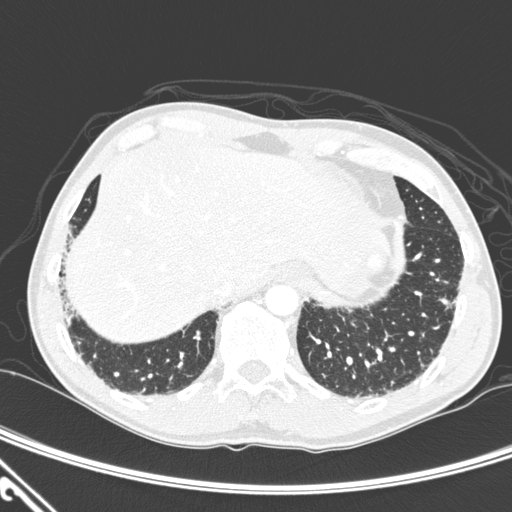
Chest CT, axial plane, 120 kVp, kernel D. Slice 50/276 from the bottom of the scan; thickness 1.00 mm; image width 327 mm.
Pulmonary nodule outlined by two of the four readers; box left=439, top=298, right=449, bottom=305 (the union of the readers' outlines on this slice); median longest diameter on this slice 6.6 mm (readers' outlines 6.0–7.1 mm). Median ratings and the readers' spread, for the whole nodule: texture 5/5 (solid), both readers agreeing; median margin 2.5/5 (readers ranged 2/5 to 3/5); sphericity 3/5 (ovoid) at the median of two readers, spread 2/5 to 4/5; calcification absent from both readers; internal structure soft tissue from both readers; median subtlety 4/5 (readers ranged 3–5); malignancy likelihood 3/5, both readers agreeing. Scale key (1–5): texture non-solid→solid, margin indistinct→circumscribed, sphericity linear→round, subtlety extremely subtle→obvious, malignancy likelihood highly unlikely→highly suspicious of cancer. Box edges are in pixels from the top-left corner of the image.